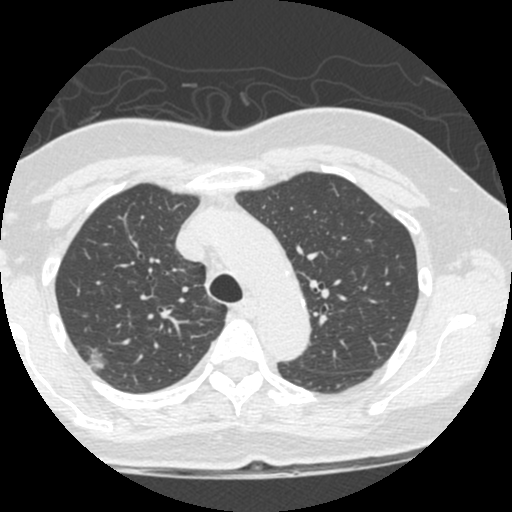
This is axial slice 380 of 490 (slice 1 is the lowest) of a chest CT; the image is 280 mm wide and the slice is 1.25 mm thick. Pulmonary nodule outlined by three of the four readers; box left=83, top=348, right=109, bottom=374 (the union of the readers' outlines on this slice); longest diameter on this slice 12.0–17.0 mm across the three outlines. Ratings across the readers, for the whole nodule: texture from 1/5 (non-solid) to 5/5 (solid) across the three readers; margin from 2/5 to 4/5 across the three readers; sphericity from 3/5 (ovoid) to 5/5 (round) across the three readers; calcification absent, all three readers agreeing; internal structure soft tissue, all three readers agreeing; subtlety rated between 1 and 5 out of 5 by the three readers; malignancy likelihood from 2/5 to 5/5 across the three readers. Scale key (1–5): texture non-solid→solid, margin indistinct→circumscribed, sphericity linear→round, subtlety extremely subtle→obvious, malignancy likelihood highly unlikely→highly suspicious of cancer. Box edges are in pixels from the top-left corner of the image.
Acquired at 120 kVp and reconstructed with the STANDARD kernel.